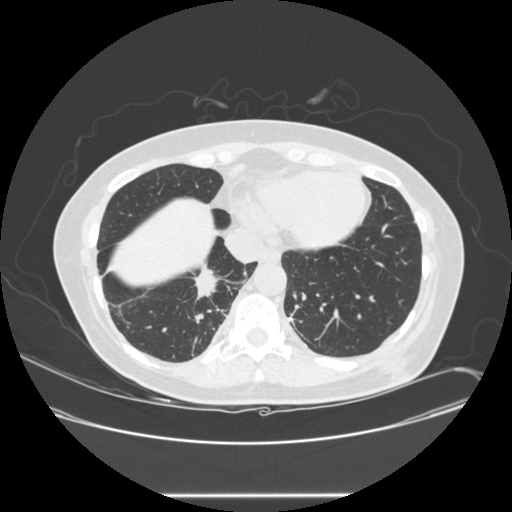
One axial slice (94 of 257, counting up from the lowest) of a chest CT acquired at 120 kVp with the STANDARD kernel; the image is 400 mm wide and the slice is 1.25 mm thick.
Pulmonary nodule at left=191, top=263, right=218, bottom=300 (box = the union of the readers' outlines on this slice), outlined by all four readers; the four outlines give a longest diameter on this slice between 22.1 and 29.9 mm. Ratings across the readers, for the whole nodule: texture 5/5 (solid) from all four readers; margin from 1/5 (indistinct) to 5/5 (circumscribed) across the four readers; sphericity from 3/5 (ovoid) to 4/5 across the four readers; calcification absent from all four readers; internal structure soft tissue, all four readers agreeing; subtlety 5/5 from all four readers; malignancy likelihood 5/5 from all four readers. Scale key (1–5): texture non-solid→solid, margin indistinct→circumscribed, sphericity linear→round, subtlety extremely subtle→obvious, malignancy likelihood highly unlikely→highly suspicious of cancer. Box edges are in pixels from the top-left corner of the image.